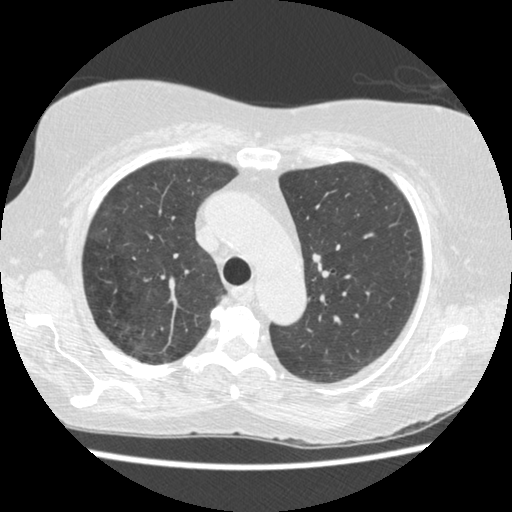
Axial chest CT slice 300 of 413 (counted from the lowest slice); tube voltage 120 kVp, convolution kernel STANDARD; slices 1.25 mm thick, image width 320 mm.
Pulmonary nodule outlined by two of the four readers; box left=311, top=253, right=320, bottom=263 (the union of the readers' outlines on this slice); median longest diameter on this slice 6.5 mm (readers' outlines 5.4–7.6 mm). Median ratings and the readers' spread, for the whole nodule: texture 5/5 (solid) from both readers; median margin 4/5 (readers ranged 3/5 to 5/5 (circumscribed)); sphericity 4.5/5 at the median of two readers, spread 4/5 to 5/5 (round); calcification absent from both readers; internal structure soft tissue from both readers; subtlety 2.5/5 at the median of two readers, spread 2–3; median malignancy likelihood 3.5/5 (readers ranged 3–4). Scale key (1–5): texture non-solid→solid, margin indistinct→circumscribed, sphericity linear→round, subtlety extremely subtle→obvious, malignancy likelihood highly unlikely→highly suspicious of cancer. Box edges are in pixels from the top-left corner of the image.